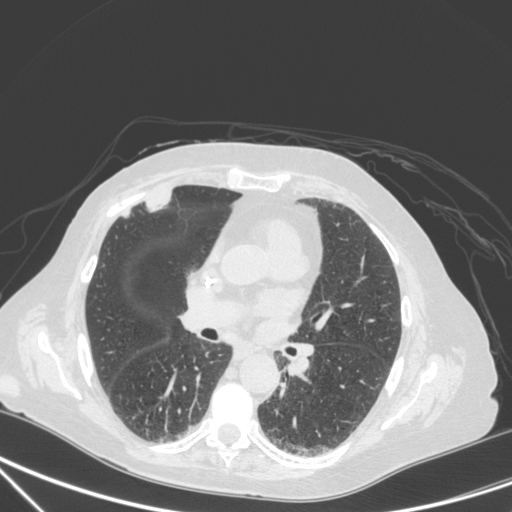
Axial chest CT slice 176 of 350 (counted from the lowest slice); 1.50 mm thick, image width 371 mm. Two pulmonary nodules on this slice, listed from the image's left to its right. (1) Pulmonary nodule at left=122, top=210, right=131, bottom=218 (box = that reader's outline on this slice), outlined by one of the four readers; longest diameter on this slice 7.5 mm. Ratings by that reader, for the whole nodule: texture 5/5 (solid); margin 4/5; sphericity 4/5; calcification absent; internal structure soft tissue; subtlety 5/5; malignancy likelihood 4/5. (2) Pulmonary nodule outlined by one of the four readers; box left=146, top=191, right=171, bottom=212 (that reader's outline on this slice); longest diameter on this slice 21.6 mm. That reader's ratings, for the whole nodule: texture 5/5 (solid); margin 4/5; sphericity 2/5; calcification absent; internal structure soft tissue; subtlety 5/5; malignancy likelihood 4/5. Scale key (1–5): texture non-solid→solid, margin indistinct→circumscribed, sphericity linear→round, subtlety extremely subtle→obvious, malignancy likelihood highly unlikely→highly suspicious of cancer. Box edges are in pixels from the top-left corner of the image.
Acquired at 120 kVp and reconstructed with the C kernel.